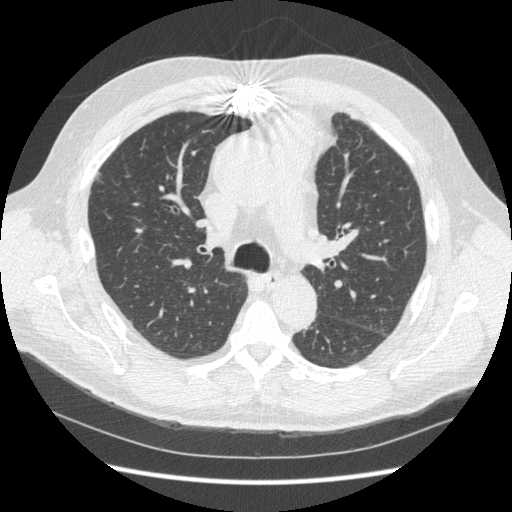
Axial chest CT slice 222 of 369 (counted from the lowest slice); 1.25 mm thick, image width 360 mm. Pulmonary nodule at left=96, top=172, right=101, bottom=182 (box = that reader's outline on this slice), outlined by one of the four readers; longest diameter on this slice 7.2 mm. Ratings by that reader, for the whole nodule: texture 1/5 (non-solid); margin 1/5 (indistinct); sphericity 3/5 (ovoid); calcification absent; internal structure soft tissue; subtlety 3/5; malignancy likelihood 3/5. Scale key (1–5): texture non-solid→solid, margin indistinct→circumscribed, sphericity linear→round, subtlety extremely subtle→obvious, malignancy likelihood highly unlikely→highly suspicious of cancer. Box edges are in pixels from the top-left corner of the image.
Acquired at 120 kVp and reconstructed with the STANDARD kernel.